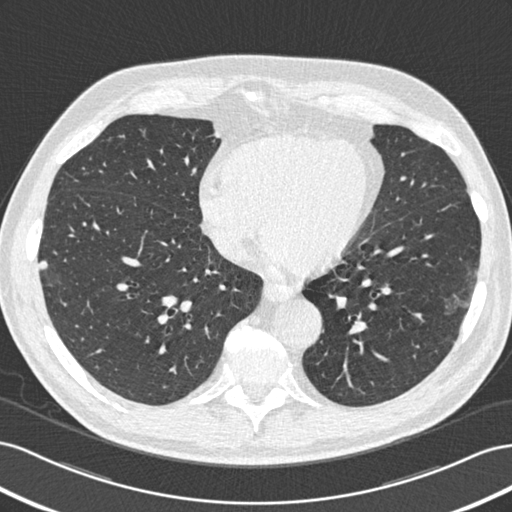
This is axial slice 206 of 506 (slice 1 is the lowest) of a chest CT; the image is 358 mm wide and the slice is 0.75 mm thick. Pulmonary nodule, outlined by all four readers. Box on this slice left=39, top=261, right=48, bottom=270, the union of the readers' outlines on this slice; median longest diameter on this slice 6.2 mm (readers' outlines 6.0–7.2 mm). Median ratings and the readers' spread, for the whole nodule: texture 5/5 (solid) from all four readers; margin 4/5 at the median of four readers, spread 3/5 to 5/5 (circumscribed); median sphericity 5/5 (round) (readers ranged 3/5 (ovoid) to 5/5 (round)); calcification absent, all four readers agreeing; internal structure soft tissue from all four readers; subtlety 4/5 at the median of four readers, spread 3–5; median malignancy likelihood 2.5/5 (readers ranged 1–4). Scale key (1–5): texture non-solid→solid, margin indistinct→circumscribed, sphericity linear→round, subtlety extremely subtle→obvious, malignancy likelihood highly unlikely→highly suspicious of cancer. Box edges are in pixels from the top-left corner of the image.
Acquired at 120 kVp and reconstructed with the B30f kernel.